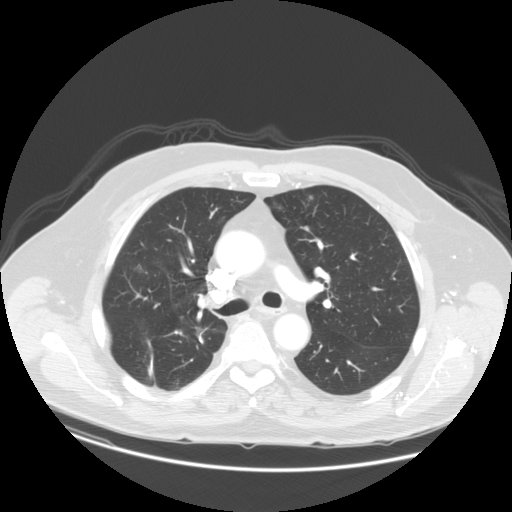
Axial slice 82 of 140 of a chest CT (slice 1 is the lowest), reconstructed with the STANDARD kernel at 120 kVp; 2.50 mm slice thickness and 420 mm image width.
Two pulmonary nodules are outlined on this slice; from the image's left to its right: (1) Pulmonary nodule outlined by all four readers, one of them on this slice; box left=219, top=216, right=226, bottom=223 (the one reader's outline on this slice); longest diameter on this slice 7.6 mm. The readers' prevailing ratings and who disagreed, for the whole nodule: texture 5/5 (solid) from all four readers; margin 5/5 (circumscribed) from all four readers; sphericity split among the readers: 4/5 (two), 5/5 (round) (two); calcification absent from all four readers; internal structure soft tissue from all four readers; subtlety 4/5 by two of four readers; the rest gave 3/5 (one), 5/5 (one); malignancy likelihood split among the readers: 2/5 (one), 3/5 (one), 4/5 (one), 5/5 (one). (2) Pulmonary nodule, outlined by all four readers, three of them on this slice. Box on this slice left=308, top=195, right=314, bottom=200, the union of the readers' outlines on this slice; the three outlines give a longest diameter on this slice between 4.6 and 6.4 mm. Ratings across the readers, for the whole nodule: texture from 4/5 to 5/5 (solid) across the four readers; margin from 3/5 to 5/5 (circumscribed) across the four readers; sphericity from 2/5 to 5/5 (round) across the four readers; calcification absent, all four readers agreeing; internal structure soft tissue, all four readers agreeing; subtlety from 3/5 to 4/5 across the four readers; malignancy likelihood rated between 2 and 4 out of 5 by the four readers. Scale key (1–5): texture non-solid→solid, margin indistinct→circumscribed, sphericity linear→round, subtlety extremely subtle→obvious, malignancy likelihood highly unlikely→highly suspicious of cancer. Box edges are in pixels from the top-left corner of the image.